Axial chest CT slice 296 of 497 (counted from the lowest slice); tube voltage 120 kVp, convolution kernel STANDARD; slices 1.25 mm thick, image width 360 mm.
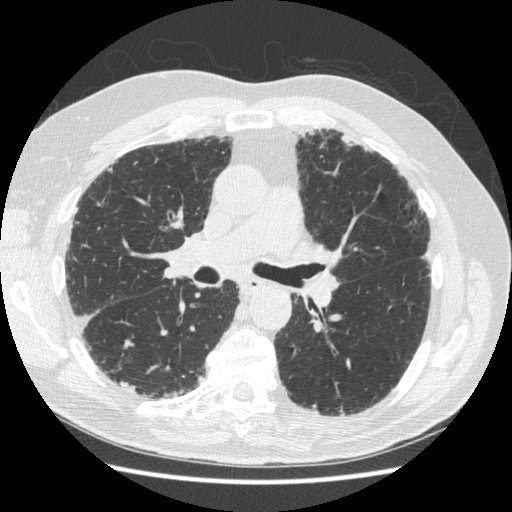
This slice carries no reader outline of a nodule 3 mm or larger.